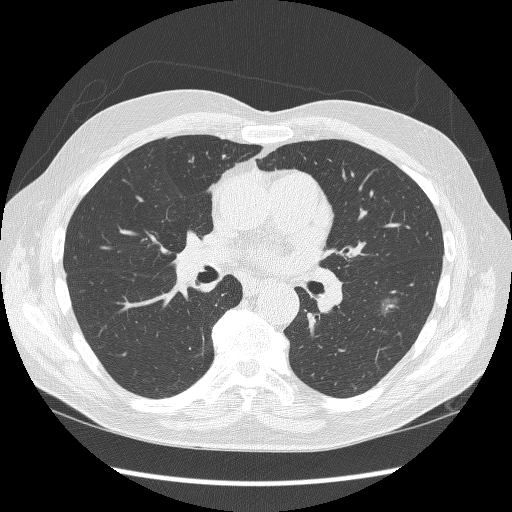
This is axial slice 179 of 298 (slice 1 is the lowest) of a chest CT; the image is 368 mm wide and the slice is 1.25 mm thick. Pulmonary nodule outlined by two of the four readers; box left=380, top=297, right=400, bottom=316 (the union of the readers' outlines on this slice); median longest diameter on this slice 17.6 mm (readers' outlines 17.3–17.9 mm). Median ratings and the readers' spread, for the whole nodule: texture 1/5 (non-solid) from both readers; median margin 3/5 (readers ranged 1/5 (indistinct) to 5/5 (circumscribed)); median sphericity 2.5/5 (readers ranged 2/5 to 3/5 (ovoid)); calcification absent from both readers; internal structure soft tissue from both readers; median subtlety 3.5/5 (readers ranged 3–4); median malignancy likelihood 3.5/5 (readers ranged 3–4). Scale key (1–5): texture non-solid→solid, margin indistinct→circumscribed, sphericity linear→round, subtlety extremely subtle→obvious, malignancy likelihood highly unlikely→highly suspicious of cancer. Box edges are in pixels from the top-left corner of the image.
Scan settings: 120 kVp, BONE reconstruction kernel.